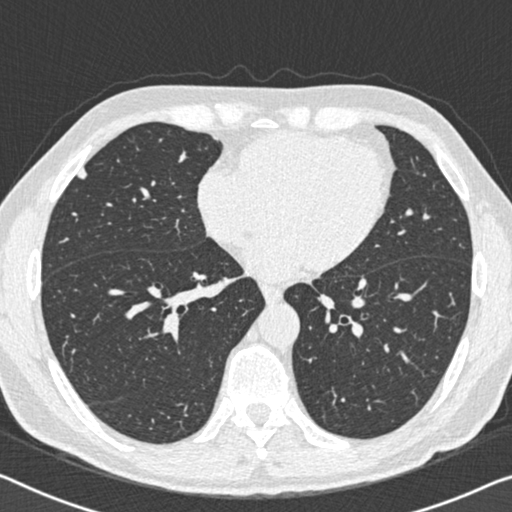
This is axial slice 221 of 483 (slice 1 is the lowest) of a chest CT; the image is 334 mm wide and the slice is 0.75 mm thick. Pulmonary nodule, outlined by all four readers. Box on this slice left=76, top=166, right=88, bottom=180, the union of the readers' outlines on this slice; the four outlines give a longest diameter on this slice between 6.8 and 8.7 mm. The readers' ratings, as ranges where they differ, for the whole nodule: texture from 4/5 to 5/5 (solid) across the four readers; margin from 4/5 to 5/5 (circumscribed) across the four readers; sphericity from 3/5 (ovoid) to 5/5 (round) across the four readers; calcification absent, all four readers agreeing; internal structure soft tissue from all four readers; subtlety from 3/5 to 5/5 across the four readers; malignancy likelihood rated between 2 and 4 out of 5 by the four readers. Scale key (1–5): texture non-solid→solid, margin indistinct→circumscribed, sphericity linear→round, subtlety extremely subtle→obvious, malignancy likelihood highly unlikely→highly suspicious of cancer. Box edges are in pixels from the top-left corner of the image.
Scan settings: 120 kVp, B30f reconstruction kernel.